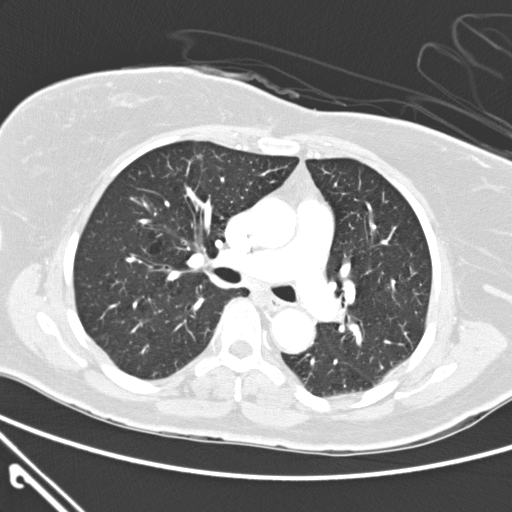
Axial chest CT slice 165 of 300 (counted from the lowest slice); tube voltage 120 kVp, convolution kernel D; slices 2.00 mm thick, image width 323 mm.
Pulmonary nodule, outlined by three of the four readers. Box on this slice left=196, top=154, right=204, bottom=161, the union of the readers' outlines on this slice; longest diameter on this slice 5.1 mm on average over the three outlines (4.6–5.4 mm). Ratings, by the readers' most common answer with dissent counted, for the whole nodule: most readers (two of three) put texture at 5/5 (solid), others 4/5 (one); margin 4/5 by two of three readers; the rest gave 3/5 (one); sphericity 4/5 from all three readers; calcification absent, all three readers agreeing; internal structure soft tissue, all three readers agreeing; most readers (two of three) put subtlety at 3/5, others 5/5 (one); malignancy likelihood split among the readers: 2/5 (one), 3/5 (one), 4/5 (one). Scale key (1–5): texture non-solid→solid, margin indistinct→circumscribed, sphericity linear→round, subtlety extremely subtle→obvious, malignancy likelihood highly unlikely→highly suspicious of cancer. Box edges are in pixels from the top-left corner of the image.